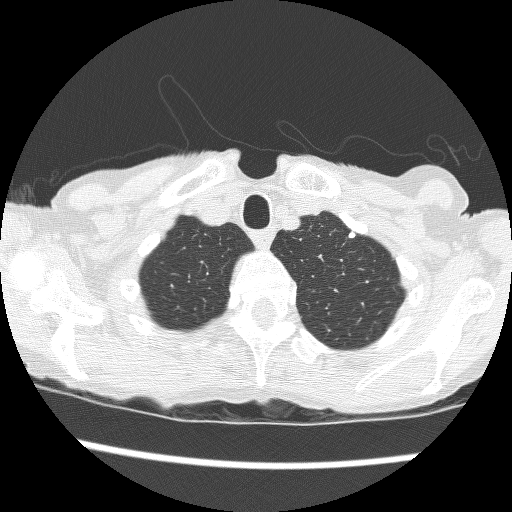
Axial chest CT slice 213 of 240 (counted from the lowest slice); tube voltage 120 kVp, convolution kernel BONE; slices 1.25 mm thick, image width 290 mm.
Pulmonary nodule, outlined by all four readers. Box on this slice left=348, top=231, right=356, bottom=239, the union of the readers' outlines on this slice; longest diameter on this slice 4.4–5.1 mm across the four outlines. Ratings across the readers, for the whole nodule: texture 5/5 (solid), all four readers agreeing; margin 5/5 (circumscribed) from all four readers; sphericity from 3/5 (ovoid) to 5/5 (round) across the four readers; calcification: solid calcification (three), absent (one); internal structure soft tissue, all four readers agreeing; subtlety from 3/5 to 5/5 across the four readers; malignancy likelihood 1–4/5 (the readers disagree). Scale key (1–5): texture non-solid→solid, margin indistinct→circumscribed, sphericity linear→round, subtlety extremely subtle→obvious, malignancy likelihood highly unlikely→highly suspicious of cancer. Box edges are in pixels from the top-left corner of the image.